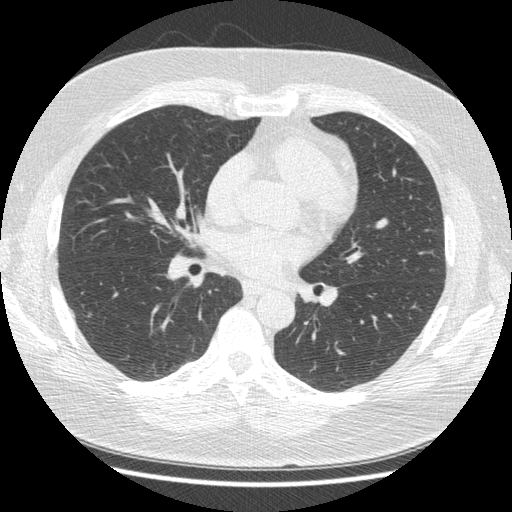
Axial slice 188 of 421 of a chest CT (slice 1 is the lowest), reconstructed with the STANDARD kernel at 120 kVp; 1.25 mm slice thickness and 360 mm image width.
None of the four readers outlined a nodule of 3 mm or more on this slice.